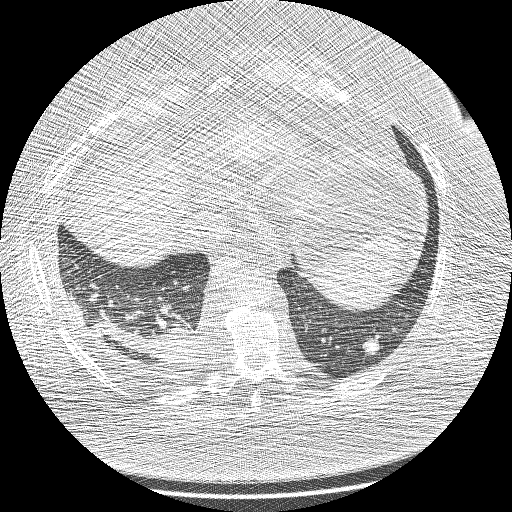
One axial slice (61 of 208, counting up from the lowest) of a chest CT acquired at 120 kVp with the BONE kernel; the image is 370 mm wide and the slice is 1.25 mm thick.
Pulmonary nodule, outlined by all four readers. Box on this slice left=360, top=337, right=381, bottom=356, the union of the readers' outlines on this slice; median longest diameter on this slice 14.4 mm (readers' outlines 12.6–15.2 mm). Median ratings and the readers' spread, for the whole nodule: texture 5/5 (solid) from all four readers; margin 4/5 from all four readers; median sphericity 4.5/5 (readers ranged 3/5 (ovoid) to 5/5 (round)); calcification: absent (three), central calcification (one); internal structure soft tissue from all four readers; subtlety 4.5/5 at the median of four readers, spread 3–5; median malignancy likelihood 3.5/5 (readers ranged 1–5). Scale key (1–5): texture non-solid→solid, margin indistinct→circumscribed, sphericity linear→round, subtlety extremely subtle→obvious, malignancy likelihood highly unlikely→highly suspicious of cancer. Box edges are in pixels from the top-left corner of the image.